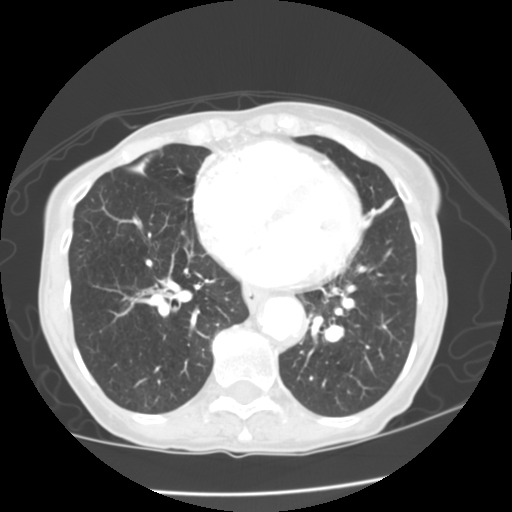
Axial slice 59 of 141 of a chest CT (slice 1 is the lowest), reconstructed with the STANDARD kernel at 120 kVp; 2.50 mm slice thickness and 320 mm image width.
The readers outlined no nodule of 3 mm or more on this slice.